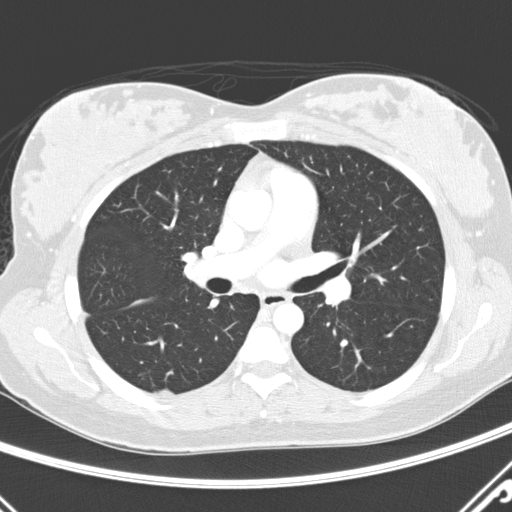
Axial chest CT slice 173 of 290 (counted from the lowest slice); tube voltage 120 kVp, convolution kernel D; slices 2.00 mm thick, image width 332 mm.
Pulmonary nodule outlined by one of the four readers; box left=154, top=389, right=174, bottom=395 (that reader's outline on this slice); longest diameter on this slice 13.0 mm. That reader's ratings, for the whole nodule: texture 5/5 (solid); margin 5/5 (circumscribed); sphericity 3/5 (ovoid); calcification absent; internal structure soft tissue; subtlety 5/5; malignancy likelihood 3/5. Scale key (1–5): texture non-solid→solid, margin indistinct→circumscribed, sphericity linear→round, subtlety extremely subtle→obvious, malignancy likelihood highly unlikely→highly suspicious of cancer. Box edges are in pixels from the top-left corner of the image.